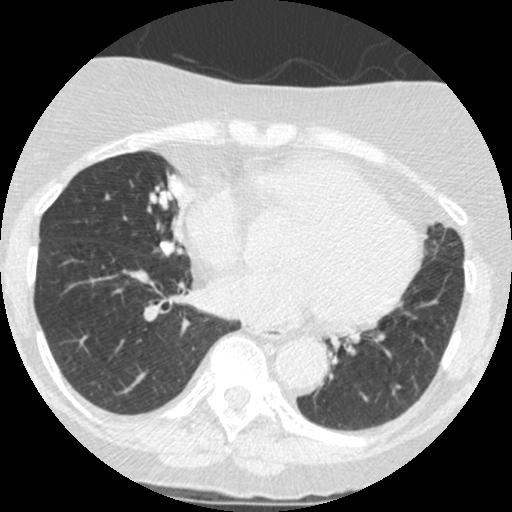
This is axial slice 158 of 426 (slice 1 is the lowest) of a chest CT; the image is 280 mm wide and the slice is 1.25 mm thick. Two pulmonary nodules on this slice, listed from the image's left to its right. (1) Pulmonary nodule at left=159, top=240, right=176, bottom=257 (box = that reader's outline on this slice), outlined by one of the four readers; longest diameter on this slice 10.1 mm. That reader's ratings, for the whole nodule: texture 5/5 (solid); margin 4/5; sphericity 4/5; calcification non-central calcification; internal structure soft tissue; subtlety 4/5; malignancy likelihood 2/5. (2) Pulmonary nodule at left=168, top=175, right=179, bottom=198 (box = the union of the readers' outlines on this slice), outlined by all four readers, three of them on this slice; the three outlines give a longest diameter on this slice between 9.6 and 13.1 mm. Ratings across the readers, for the whole nodule: texture from 4/5 to 5/5 (solid) across the four readers; margin from 2/5 to 5/5 (circumscribed) across the four readers; sphericity from 3/5 (ovoid) to 5/5 (round) across the four readers; calcification: absent (three), non-central calcification (one); internal structure soft tissue, all four readers agreeing; subtlety 3–5/5 (the readers disagree); malignancy likelihood rated between 2 and 4 out of 5 by the four readers. Scale key (1–5): texture non-solid→solid, margin indistinct→circumscribed, sphericity linear→round, subtlety extremely subtle→obvious, malignancy likelihood highly unlikely→highly suspicious of cancer. Box edges are in pixels from the top-left corner of the image.
Tube voltage 120 kVp; convolution kernel STANDARD.